Axial chest CT slice 122 of 270 (counted from the lowest slice); tube voltage 120 kVp, convolution kernel BONE; slices 1.25 mm thick, image width 360 mm.
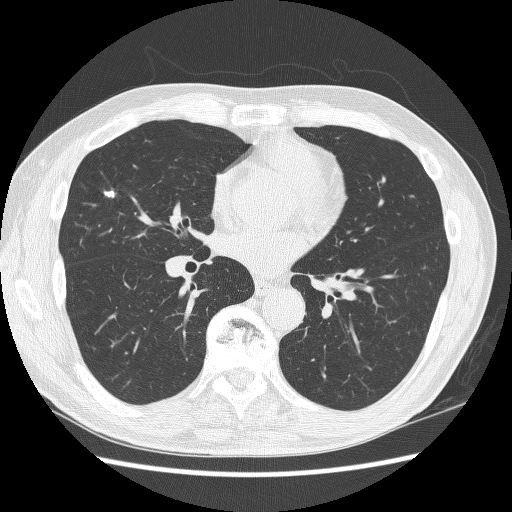
Pulmonary nodule at left=102, top=189, right=116, bottom=199 (box = the union of the readers' outlines on this slice), outlined by all four readers; median longest diameter on this slice 9.9 mm (readers' outlines 8.2–10.5 mm). Median ratings and the readers' spread, for the whole nodule: texture 5/5 (solid) from all four readers; median margin 4.5/5 (readers ranged 3/5 to 5/5 (circumscribed)); sphericity 2.5/5 at the median of four readers, spread 2/5 to 3/5 (ovoid); calcification split among the readers: solid calcification (two), absent (two); internal structure soft tissue from all four readers; median subtlety 4/5 (readers ranged 3–5); median malignancy likelihood 2/5 (readers ranged 1–3). Scale key (1–5): texture non-solid→solid, margin indistinct→circumscribed, sphericity linear→round, subtlety extremely subtle→obvious, malignancy likelihood highly unlikely→highly suspicious of cancer. Box edges are in pixels from the top-left corner of the image.